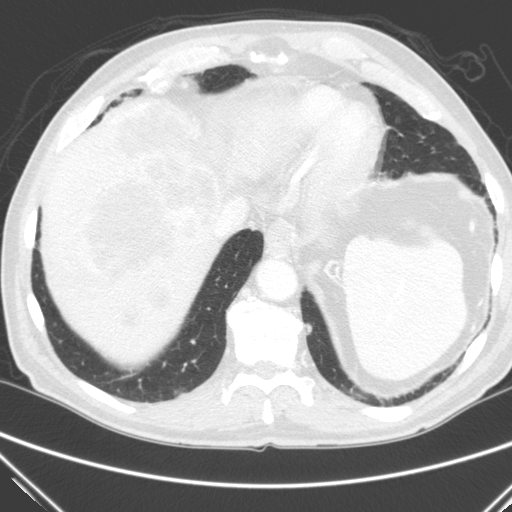
This is axial slice 52 of 290 (slice 1 is the lowest) of a chest CT; the image is 349 mm wide and the slice is 2.00 mm thick. Pulmonary nodule at left=304, top=322, right=312, bottom=336 (box = the union of the readers' outlines on this slice), outlined by all four readers; median longest diameter on this slice 8.3 mm (readers' outlines 7.0–10.4 mm). Median ratings and the readers' spread, for the whole nodule: texture 5/5 (solid), all four readers agreeing; median margin 4/5 (readers ranged 4/5 to 5/5 (circumscribed)); median sphericity 3/5 (ovoid) (readers ranged 2/5 to 4/5); calcification absent, all four readers agreeing; internal structure soft tissue, all four readers agreeing; median subtlety 4/5 (readers ranged 3–5); malignancy likelihood 3/5 at the median of four readers, spread 3–4. Scale key (1–5): texture non-solid→solid, margin indistinct→circumscribed, sphericity linear→round, subtlety extremely subtle→obvious, malignancy likelihood highly unlikely→highly suspicious of cancer. Box edges are in pixels from the top-left corner of the image.
Tube voltage 120 kVp; convolution kernel C.